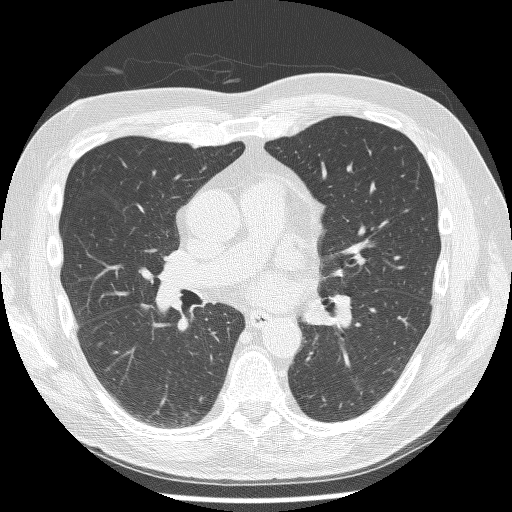
Axial chest CT slice 133 of 244 (counted from the lowest slice); tube voltage 120 kVp, convolution kernel BONE; slices 1.25 mm thick, image width 345 mm.
Pulmonary nodule, outlined by all four readers, two of them on this slice. Box on this slice left=141, top=304, right=148, bottom=309, the union of the readers' outlines on this slice; longest diameter on this slice 3.6–5.8 mm across the two outlines. The readers' ratings, as ranges where they differ, for the whole nodule: texture from 4/5 to 5/5 (solid) across the four readers; margin from 4/5 to 5/5 (circumscribed) across the four readers; sphericity from 2/5 to 3/5 (ovoid) across the four readers; calcification absent from all four readers; internal structure soft tissue from all four readers; subtlety rated between 4 and 5 out of 5 by the four readers; malignancy likelihood 2–4/5 (the readers disagree). Scale key (1–5): texture non-solid→solid, margin indistinct→circumscribed, sphericity linear→round, subtlety extremely subtle→obvious, malignancy likelihood highly unlikely→highly suspicious of cancer. Box edges are in pixels from the top-left corner of the image.